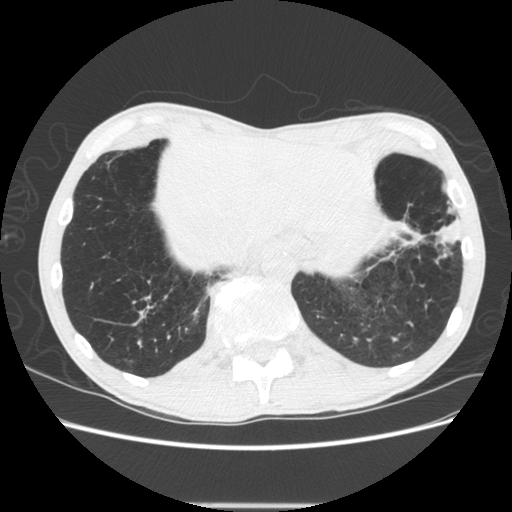
Axial chest CT slice 125 of 605 (counted from the lowest slice); 1.25 mm thick, image width 360 mm. Pulmonary nodule at left=435, top=216, right=458, bottom=245 (box = that reader's outline on this slice), outlined by one of the four readers; longest diameter on this slice 24.2 mm. Ratings by that reader, for the whole nodule: texture 4/5; margin 4/5; sphericity 2/5; calcification absent; internal structure soft tissue; subtlety 5/5; malignancy likelihood 4/5. Scale key (1–5): texture non-solid→solid, margin indistinct→circumscribed, sphericity linear→round, subtlety extremely subtle→obvious, malignancy likelihood highly unlikely→highly suspicious of cancer. Box edges are in pixels from the top-left corner of the image.
Tube voltage 120 kVp; convolution kernel STANDARD.